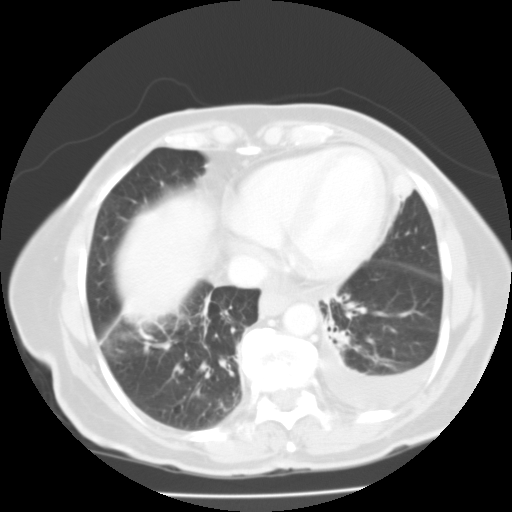
One axial slice (53 of 119, counting up from the lowest) of a chest CT acquired at 135 kVp with the FC01 kernel; the image is 328 mm wide and the slice is 3.00 mm thick.
Pulmonary nodule at left=394, top=175, right=413, bottom=201 (box = that reader's outline on this slice), outlined by one of the four readers; longest diameter on this slice 17.2 mm. Ratings by that reader, for the whole nodule: texture 5/5 (solid); margin 4/5; sphericity 4/5; calcification absent; internal structure soft tissue; subtlety 4/5; malignancy likelihood 4/5. Scale key (1–5): texture non-solid→solid, margin indistinct→circumscribed, sphericity linear→round, subtlety extremely subtle→obvious, malignancy likelihood highly unlikely→highly suspicious of cancer. Box edges are in pixels from the top-left corner of the image.